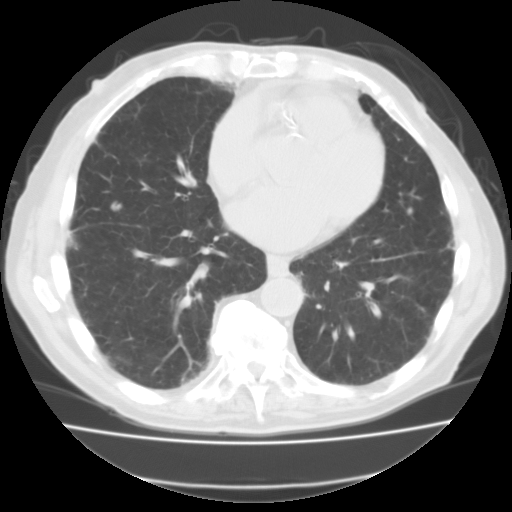
Axial chest CT slice 43 of 111 (counted from the lowest slice); tube voltage 135 kVp, convolution kernel FC01; slices 3.00 mm thick, image width 366 mm.
Pulmonary nodule at left=110, top=201, right=122, bottom=211 (box = the union of the readers' outlines on this slice), outlined by all four readers; median longest diameter on this slice 8.2 mm (readers' outlines 7.7–9.3 mm). Median ratings and the readers' spread, for the whole nodule: texture 5/5 (solid) at the median of four readers, spread 4/5 to 5/5 (solid); margin 4/5 at the median of four readers, spread 3/5 to 5/5 (circumscribed); median sphericity 4.5/5 (readers ranged 3/5 (ovoid) to 5/5 (round)); calcification absent, all four readers agreeing; internal structure soft tissue, all four readers agreeing; median subtlety 4.5/5 (readers ranged 3–5); median malignancy likelihood 3/5 (readers ranged 2–4). Scale key (1–5): texture non-solid→solid, margin indistinct→circumscribed, sphericity linear→round, subtlety extremely subtle→obvious, malignancy likelihood highly unlikely→highly suspicious of cancer. Box edges are in pixels from the top-left corner of the image.